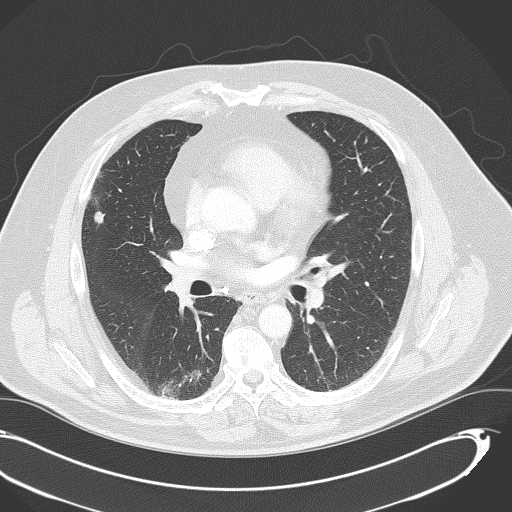
One axial slice (204 of 333, counting up from the lowest) of a chest CT acquired at 120 kVp with the B70f kernel; the image is 397 mm wide and the slice is 2.00 mm thick.
Pulmonary nodule, outlined by all four readers. Box on this slice left=94, top=211, right=105, bottom=224, the union of the readers' outlines on this slice; longest diameter on this slice 10.1 mm on average over the four outlines (8.8–11.0 mm). Ratings, by the readers' most common answer with dissent counted, for the whole nodule: texture 5/5 (solid), all four readers agreeing; most readers (three of four) put margin at 4/5, others 5/5 (circumscribed) (one); most readers (three of four) put sphericity at 5/5 (round), others 4/5 (one); calcification absent by three of four readers, non-central calcification (one); internal structure soft tissue, all four readers agreeing; subtlety 5/5 by two of four readers; the rest gave 3/5 (one), 4/5 (one); malignancy likelihood 4/5 by two of four readers; the rest gave 1/5 (one), 3/5 (one). Scale key (1–5): texture non-solid→solid, margin indistinct→circumscribed, sphericity linear→round, subtlety extremely subtle→obvious, malignancy likelihood highly unlikely→highly suspicious of cancer. Box edges are in pixels from the top-left corner of the image.